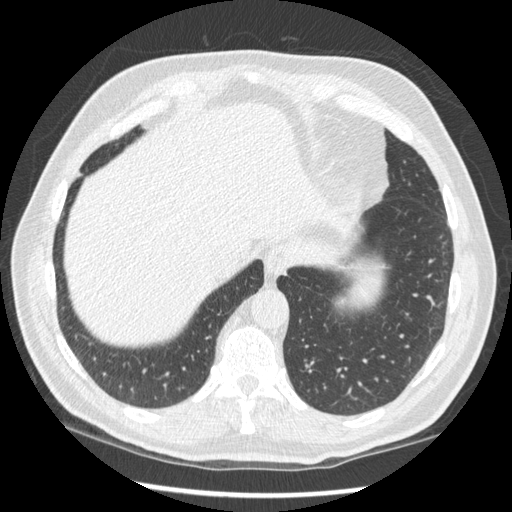
Axial slice 72 of 256 of a chest CT (slice 1 is the lowest), reconstructed with the STANDARD kernel at 120 kVp; 1.25 mm slice thickness and 360 mm image width.
Pulmonary nodule outlined by two of the four readers; box left=304, top=363, right=309, bottom=368 (the union of the readers' outlines on this slice); longest diameter on this slice 3.8 mm on average over the two outlines (3.5–4.1 mm). Ratings, by the readers' most common answer with dissent counted, for the whole nodule: texture split among the readers: 4/5 (one), 5/5 (solid) (one); margin 5/5 (circumscribed), both readers agreeing; sphericity split among the readers: 4/5 (one), 5/5 (round) (one); calcification absent from both readers; internal structure soft tissue from both readers; subtlety split among the readers: 1/5 (one), 3/5 (one); malignancy likelihood split among the readers: 2/5 (one), 3/5 (one). Scale key (1–5): texture non-solid→solid, margin indistinct→circumscribed, sphericity linear→round, subtlety extremely subtle→obvious, malignancy likelihood highly unlikely→highly suspicious of cancer. Box edges are in pixels from the top-left corner of the image.